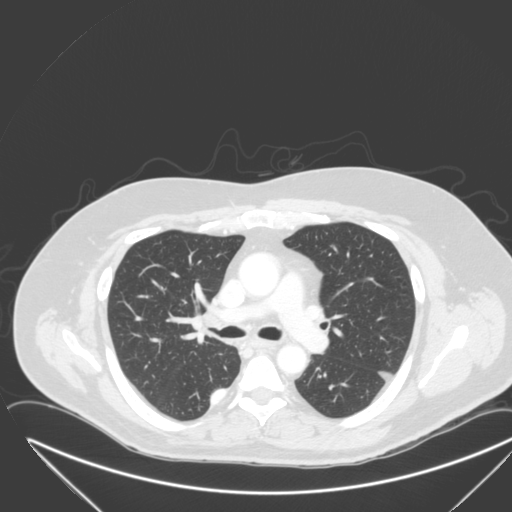
Axial chest CT slice 198 of 315 (counted from the lowest slice); tube voltage 120 kVp, convolution kernel B; slices 2.00 mm thick, image width 425 mm.
Pulmonary nodule at left=211, top=389, right=227, bottom=406 (box = that reader's outline on this slice), outlined by one of the four readers; longest diameter on this slice 19.4 mm. That reader's ratings, for the whole nodule: texture 5/5 (solid); margin 4/5; sphericity 2/5; calcification absent; internal structure soft tissue; subtlety 5/5; malignancy likelihood 4/5. Scale key (1–5): texture non-solid→solid, margin indistinct→circumscribed, sphericity linear→round, subtlety extremely subtle→obvious, malignancy likelihood highly unlikely→highly suspicious of cancer. Box edges are in pixels from the top-left corner of the image.